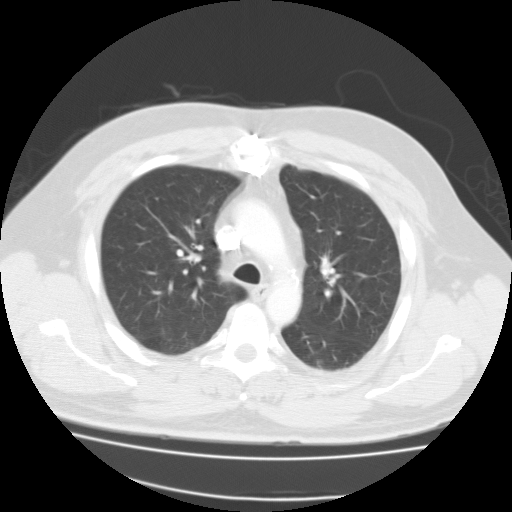
One axial slice (81 of 115, counting up from the lowest) of a chest CT acquired at 135 kVp with the FC01 kernel; the image is 400 mm wide and the slice is 3.00 mm thick.
No nodule 3 mm or larger was outlined here by any reader.